One axial slice (446 of 490, counting up from the lowest) of a chest CT acquired at 120 kVp with the STANDARD kernel; the image is 330 mm wide and the slice is 1.25 mm thick.
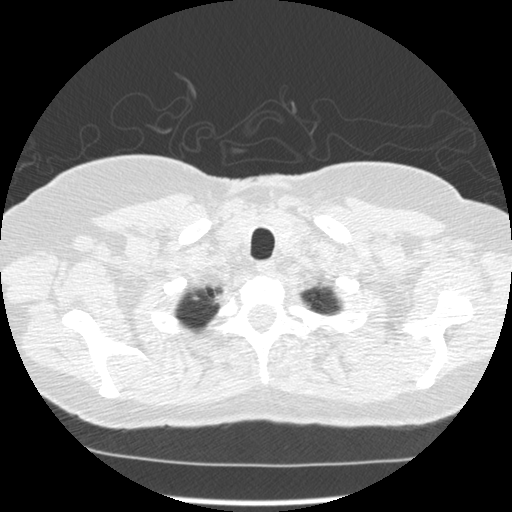
Pulmonary nodule at left=192, top=296, right=199, bottom=300 (box = that reader's outline on this slice), outlined by one of the four readers; longest diameter on this slice 4.9 mm. Ratings by that reader, for the whole nodule: texture 5/5 (solid); margin 4/5; sphericity 3/5 (ovoid); calcification absent; internal structure soft tissue; subtlety 5/5; malignancy likelihood 2/5. Scale key (1–5): texture non-solid→solid, margin indistinct→circumscribed, sphericity linear→round, subtlety extremely subtle→obvious, malignancy likelihood highly unlikely→highly suspicious of cancer. Box edges are in pixels from the top-left corner of the image.